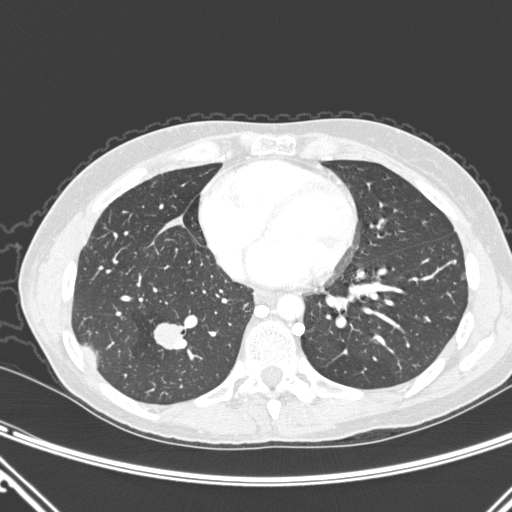
This is axial slice 102 of 290 (slice 1 is the lowest) of a chest CT; the image is 339 mm wide and the slice is 1.00 mm thick. Pulmonary nodule, outlined by all four readers. Box on this slice left=152, top=321, right=186, bottom=350, the union of the readers' outlines on this slice; median longest diameter on this slice 21.0 mm (readers' outlines 19.7–23.5 mm). Ratings, median across the readers with their spread, for the whole nodule: texture 5/5 (solid), all four readers agreeing; median margin 4.5/5 (readers ranged 4/5 to 5/5 (circumscribed)); median sphericity 4/5 (readers ranged 2/5 to 5/5 (round)); calcification absent, all four readers agreeing; internal structure soft tissue from all four readers; subtlety 5/5 from all four readers; malignancy likelihood 4.5/5 at the median of four readers, spread 3–5. Scale key (1–5): texture non-solid→solid, margin indistinct→circumscribed, sphericity linear→round, subtlety extremely subtle→obvious, malignancy likelihood highly unlikely→highly suspicious of cancer. Box edges are in pixels from the top-left corner of the image.
Acquired at 120 kVp and reconstructed with the D kernel.